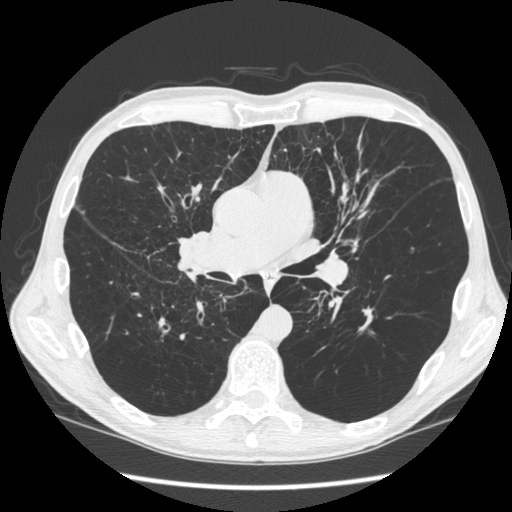
One axial slice (329 of 583, counting up from the lowest) of a chest CT acquired at 120 kVp with the STANDARD kernel; the image is 360 mm wide and the slice is 1.25 mm thick.
Pulmonary nodule at left=359, top=307, right=373, bottom=332 (box = the union of the readers' outlines on this slice), outlined by two of the four readers; median longest diameter on this slice 18.5 mm (readers' outlines 18.3–18.7 mm). Median ratings and the readers' spread, for the whole nodule: texture 5/5 (solid) from both readers; margin 2.5/5 at the median of two readers, spread 1/5 (indistinct) to 4/5; median sphericity 1.5/5 (readers ranged 1/5 (linear) to 2/5); calcification absent, both readers agreeing; internal structure soft tissue from both readers; subtlety 5/5 from both readers; malignancy likelihood 2.5/5 at the median of two readers, spread 2–3. Scale key (1–5): texture non-solid→solid, margin indistinct→circumscribed, sphericity linear→round, subtlety extremely subtle→obvious, malignancy likelihood highly unlikely→highly suspicious of cancer. Box edges are in pixels from the top-left corner of the image.